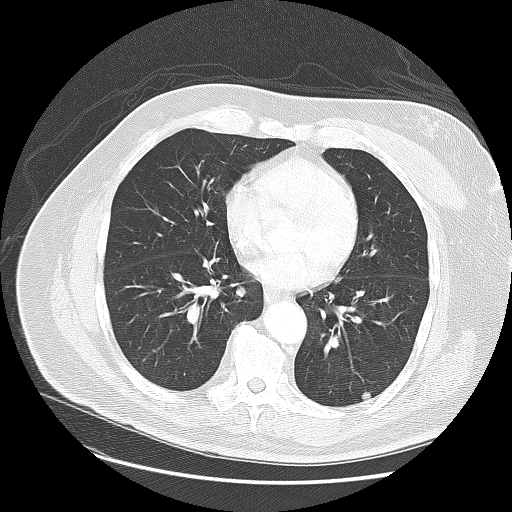
Chest CT, axial plane, 120 kVp, kernel LUNG. Slice 67/140 from the bottom of the scan; thickness 2.50 mm; image width 400 mm.
Two pulmonary nodules are outlined on this slice; from the image's left to its right: (1) Pulmonary nodule at left=234, top=285, right=247, bottom=298 (box = the union of the readers' outlines on this slice), outlined by all four readers; median longest diameter on this slice 9.5 mm (readers' outlines 8.9–10.6 mm). Median ratings and the readers' spread, for the whole nodule: texture 5/5 (solid) at the median of four readers, spread 4/5 to 5/5 (solid); margin 5/5 (circumscribed), all four readers agreeing; median sphericity 5/5 (round) (readers ranged 4/5 to 5/5 (round)); calcification absent, all four readers agreeing; internal structure soft tissue, all four readers agreeing; median subtlety 4/5 (readers ranged 3–4); malignancy likelihood 4/5 at the median of four readers, spread 2–4. (2) Pulmonary nodule at left=360, top=391, right=372, bottom=401 (box = the union of the readers' outlines on this slice), outlined by all four readers; the four outlines give a longest diameter on this slice between 6.7 and 9.5 mm. Ratings across the readers, for the whole nodule: texture 5/5 (solid), all four readers agreeing; margin 5/5 (circumscribed) from all four readers; sphericity from 3/5 (ovoid) to 5/5 (round) across the four readers; calcification absent, all four readers agreeing; internal structure soft tissue from all four readers; subtlety from 3/5 to 5/5 across the four readers; malignancy likelihood 2–4/5 (the readers disagree). Scale key (1–5): texture non-solid→solid, margin indistinct→circumscribed, sphericity linear→round, subtlety extremely subtle→obvious, malignancy likelihood highly unlikely→highly suspicious of cancer. Box edges are in pixels from the top-left corner of the image.